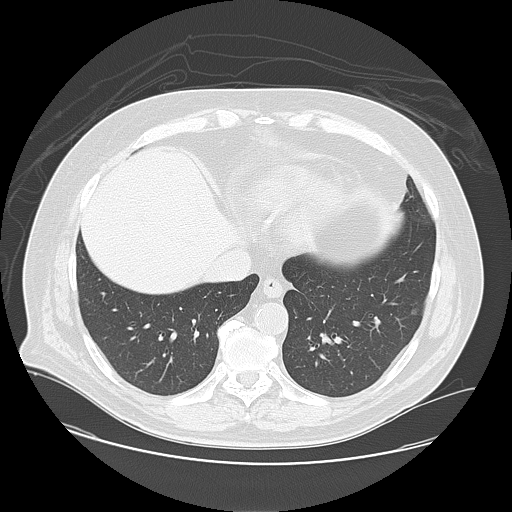
Axial chest CT slice 55 of 133 (counted from the lowest slice); 2.50 mm thick, image width 420 mm. Pulmonary nodule at left=412, top=311, right=416, bottom=314 (box = the one reader's outline on this slice), outlined by two of the four readers, one of them on this slice; longest diameter on this slice 3.7 mm. Ratings, median across the readers with their spread, for the whole nodule: texture 4/5 at the median of two readers, spread 3/5 (part-solid) to 5/5 (solid); margin 2/5 at the median of two readers, spread 1/5 (indistinct) to 3/5; sphericity 3.5/5 at the median of two readers, spread 3/5 (ovoid) to 4/5; calcification absent, both readers agreeing; internal structure soft tissue from both readers; median subtlety 3.5/5 (readers ranged 2–5); malignancy likelihood 2.5/5 at the median of two readers, spread 2–3. Scale key (1–5): texture non-solid→solid, margin indistinct→circumscribed, sphericity linear→round, subtlety extremely subtle→obvious, malignancy likelihood highly unlikely→highly suspicious of cancer. Box edges are in pixels from the top-left corner of the image.
Tube voltage 120 kVp; convolution kernel LUNG.